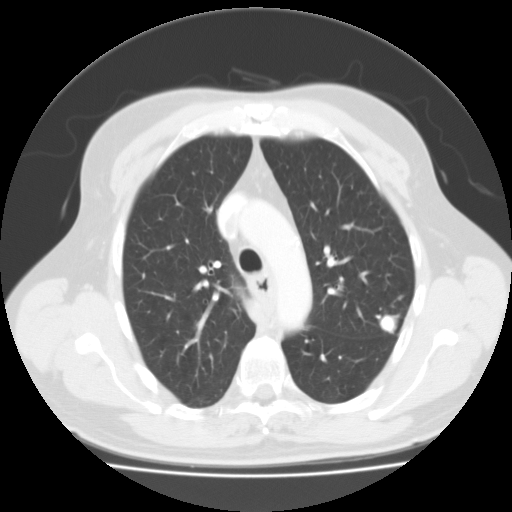
Chest CT, axial plane, 135 kVp, kernel FC01. Slice 75/103 from the bottom of the scan; thickness 3.00 mm; image width 378 mm.
Two pulmonary nodules on this slice, listed from the image's left to its right. (1) Pulmonary nodule, outlined by three of the four readers. Box on this slice left=379, top=312, right=400, bottom=335, the union of the readers' outlines on this slice; longest diameter on this slice 15.2–18.9 mm across the three outlines. Ratings across the readers, for the whole nodule: texture 5/5 (solid) from all three readers; margin from 2/5 to 5/5 (circumscribed) across the three readers; sphericity from 4/5 to 5/5 (round) across the three readers; calcification split among the readers: central calcification (one), solid calcification (one), absent (one); internal structure soft tissue, all three readers agreeing; subtlety 5/5, all three readers agreeing; malignancy likelihood from 1/5 to 5/5 across the three readers. (2) Pulmonary nodule outlined by one of the four readers; box left=397, top=295, right=405, bottom=301 (that reader's outline on this slice); longest diameter on this slice 7.0 mm. That reader's ratings, for the whole nodule: texture 3/5 (part-solid); margin 3/5; sphericity 5/5 (round); calcification absent; internal structure soft tissue; subtlety 4/5; malignancy likelihood 3/5. Scale key (1–5): texture non-solid→solid, margin indistinct→circumscribed, sphericity linear→round, subtlety extremely subtle→obvious, malignancy likelihood highly unlikely→highly suspicious of cancer. Box edges are in pixels from the top-left corner of the image.